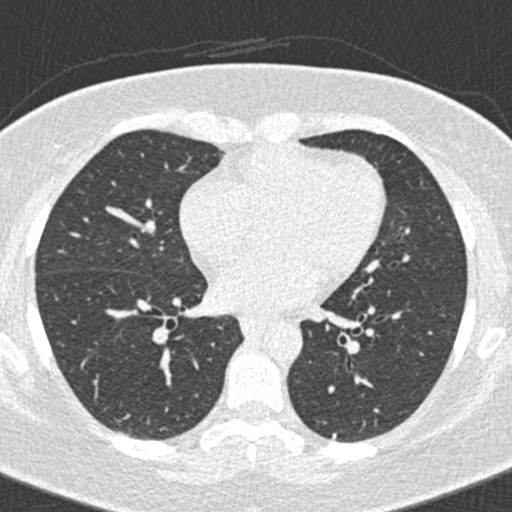
Axial slice 219 of 456 of a chest CT (slice 1 is the lowest), reconstructed with the B30f kernel at 120 kVp; 0.75 mm slice thickness and 286 mm image width.
Pulmonary nodule at left=333, top=434, right=337, bottom=439 (box = that reader's outline on this slice), outlined by one of the four readers; longest diameter on this slice 3.3 mm. Ratings by that reader, for the whole nodule: texture 5/5 (solid); margin 5/5 (circumscribed); sphericity 5/5 (round); calcification solid calcification; internal structure soft tissue; subtlety 5/5; malignancy likelihood 1/5. Scale key (1–5): texture non-solid→solid, margin indistinct→circumscribed, sphericity linear→round, subtlety extremely subtle→obvious, malignancy likelihood highly unlikely→highly suspicious of cancer. Box edges are in pixels from the top-left corner of the image.